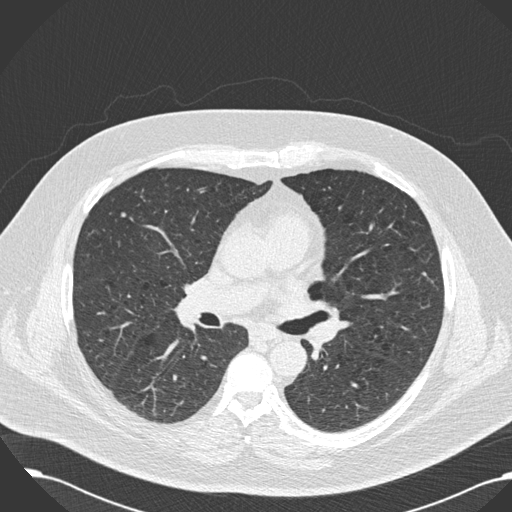
Axial chest CT slice 97 of 181 (counted from the lowest slice); tube voltage 120 kVp, convolution kernel B30f; slices 2.00 mm thick, image width 390 mm.
Pulmonary nodule, outlined by three of the four readers. Box on this slice left=120, top=212, right=127, bottom=218, the union of the readers' outlines on this slice; the three outlines give a longest diameter on this slice between 2.7 and 6.5 mm. The readers' ratings, as ranges where they differ, for the whole nodule: texture from 4/5 to 5/5 (solid) across the three readers; margin from 4/5 to 5/5 (circumscribed) across the three readers; sphericity from 4/5 to 5/5 (round) across the three readers; calcification absent from all three readers; internal structure soft tissue, all three readers agreeing; subtlety 4/5 from all three readers; malignancy likelihood rated between 2 and 3 out of 5 by the three readers. Scale key (1–5): texture non-solid→solid, margin indistinct→circumscribed, sphericity linear→round, subtlety extremely subtle→obvious, malignancy likelihood highly unlikely→highly suspicious of cancer. Box edges are in pixels from the top-left corner of the image.